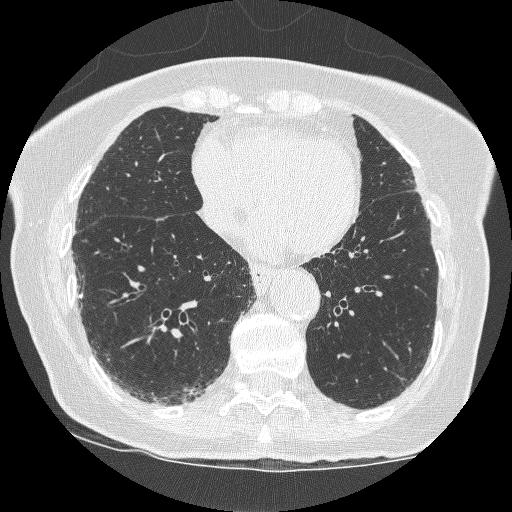
Axial slice 102 of 261 of a chest CT (slice 1 is the lowest), reconstructed with the BONE kernel at 120 kVp; 1.25 mm slice thickness and 300 mm image width.
Pulmonary nodule outlined by all four readers; box left=78, top=293, right=83, bottom=299 (the union of the readers' outlines on this slice); longest diameter on this slice 3.0 mm on average over the four outlines (2.6–3.9 mm). Ratings, by the readers' most common answer with dissent counted, for the whole nodule: texture 5/5 (solid) from all four readers; margin 5/5 (circumscribed) from all four readers; sphericity split among the readers: 4/5 (two), 5/5 (round) (two); calcification solid calcification by three of four readers, absent (one); internal structure soft tissue, all four readers agreeing; subtlety 3/5 by two of four readers; the rest gave 4/5 (one), 5/5 (one); malignancy likelihood 1/5 from all four readers. Scale key (1–5): texture non-solid→solid, margin indistinct→circumscribed, sphericity linear→round, subtlety extremely subtle→obvious, malignancy likelihood highly unlikely→highly suspicious of cancer. Box edges are in pixels from the top-left corner of the image.